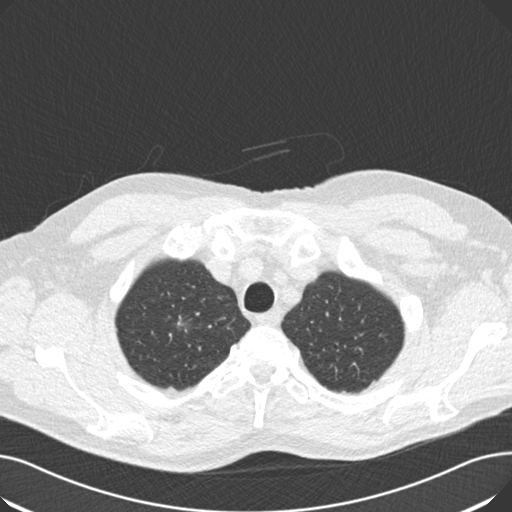
This is axial slice 152 of 181 (slice 1 is the lowest) of a chest CT; the image is 370 mm wide and the slice is 2.00 mm thick. Pulmonary nodule, outlined by three of the four readers, one of them on this slice. Box on this slice left=181, top=321, right=184, bottom=326, the one reader's outline on this slice; longest diameter on this slice 4.2 mm. Median ratings and the readers' spread, for the whole nodule: texture 3/5 (part-solid) at the median of three readers, spread 3/5 (part-solid) to 4/5; margin 3/5 at the median of three readers, spread 1/5 (indistinct) to 3/5; sphericity 3/5 (ovoid) at the median of three readers, spread 2/5 to 4/5; calcification absent, all three readers agreeing; internal structure soft tissue, all three readers agreeing; median subtlety 2/5 (readers ranged 2–3); malignancy likelihood 3/5 at the median of three readers, spread 2–3. Scale key (1–5): texture non-solid→solid, margin indistinct→circumscribed, sphericity linear→round, subtlety extremely subtle→obvious, malignancy likelihood highly unlikely→highly suspicious of cancer. Box edges are in pixels from the top-left corner of the image.
Acquired at 120 kVp and reconstructed with the B30f kernel.